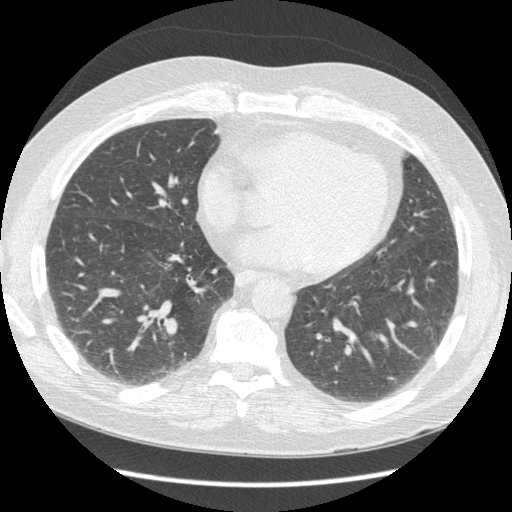
Axial chest CT slice 155 of 429 (counted from the lowest slice); tube voltage 120 kVp, convolution kernel STANDARD; slices 1.25 mm thick, image width 360 mm.
Pulmonary nodule, outlined by all four readers, three of them on this slice. Box on this slice left=382, top=374, right=394, bottom=380, the union of the readers' outlines on this slice; the three outlines give a longest diameter on this slice between 2.2 and 4.4 mm. The readers' ratings, as ranges where they differ, for the whole nodule: texture 5/5 (solid), all four readers agreeing; margin from 3/5 to 5/5 (circumscribed) across the four readers; sphericity from 3/5 (ovoid) to 5/5 (round) across the four readers; calcification absent, all four readers agreeing; internal structure soft tissue, all four readers agreeing; subtlety 3–5/5 (the readers disagree); malignancy likelihood 2–4/5 (the readers disagree). Scale key (1–5): texture non-solid→solid, margin indistinct→circumscribed, sphericity linear→round, subtlety extremely subtle→obvious, malignancy likelihood highly unlikely→highly suspicious of cancer. Box edges are in pixels from the top-left corner of the image.